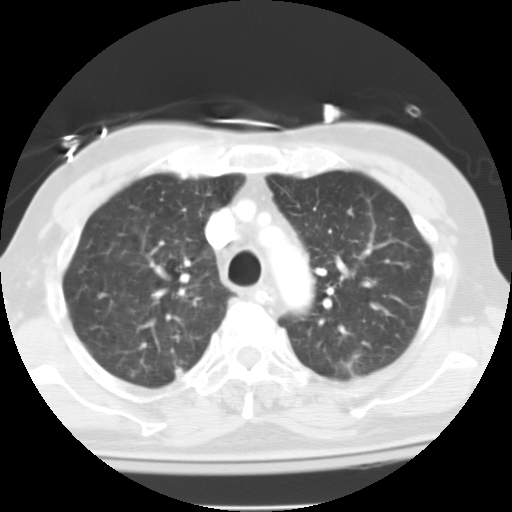
Axial chest CT slice 95 of 125 (counted from the lowest slice); tube voltage 135 kVp, convolution kernel FC10; slices 3.00 mm thick, image width 322 mm.
Pulmonary nodule, outlined by one of the four readers. Box on this slice left=131, top=374, right=135, bottom=377, that reader's outline on this slice; longest diameter on this slice 3.1 mm. Ratings by that reader, for the whole nodule: texture 3/5 (part-solid); margin 3/5; sphericity 4/5; calcification absent; internal structure soft tissue; subtlety 4/5; malignancy likelihood 3/5. Scale key (1–5): texture non-solid→solid, margin indistinct→circumscribed, sphericity linear→round, subtlety extremely subtle→obvious, malignancy likelihood highly unlikely→highly suspicious of cancer. Box edges are in pixels from the top-left corner of the image.